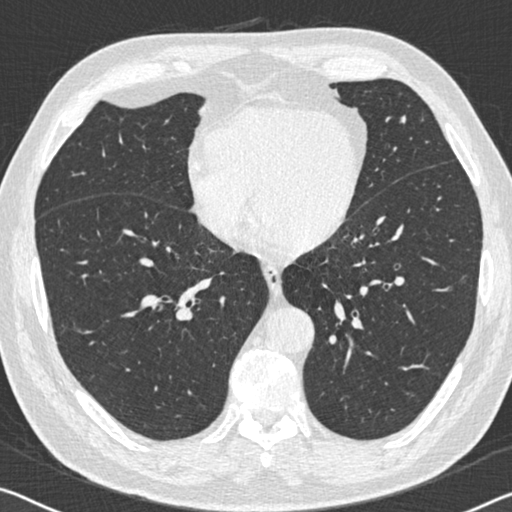
Axial slice 238 of 536 of a chest CT (slice 1 is the lowest), reconstructed with the B30f kernel at 120 kVp; 0.75 mm slice thickness and 336 mm image width.
Pulmonary nodule at left=400, top=115, right=405, bottom=123 (box = that reader's outline on this slice), outlined by one of the four readers; longest diameter on this slice 5.4 mm. That reader's ratings, for the whole nodule: texture 5/5 (solid); margin 4/5; sphericity 3/5 (ovoid); calcification absent; internal structure soft tissue; subtlety 4/5; malignancy likelihood 2/5. Scale key (1–5): texture non-solid→solid, margin indistinct→circumscribed, sphericity linear→round, subtlety extremely subtle→obvious, malignancy likelihood highly unlikely→highly suspicious of cancer. Box edges are in pixels from the top-left corner of the image.